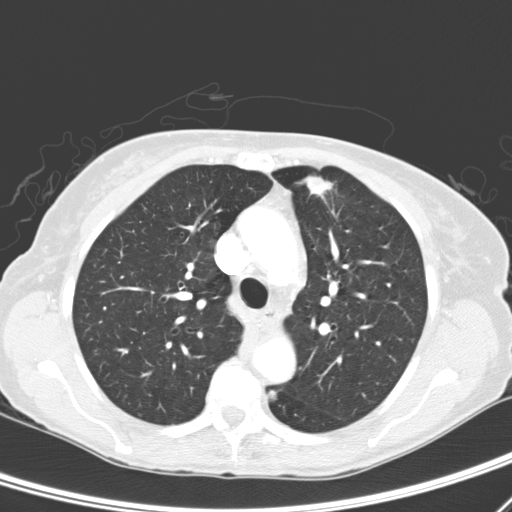
One axial slice (200 of 276, counting up from the lowest) of a chest CT acquired at 120 kVp with the D kernel; the image is 316 mm wide and the slice is 2.00 mm thick.
Two pulmonary nodules on this slice, listed from the image's left to its right. (1) Pulmonary nodule outlined by two of the four readers; box left=268, top=391, right=277, bottom=402 (the union of the readers' outlines on this slice); longest diameter on this slice 6.7 mm on average over the two outlines (6.2–7.2 mm). Ratings, by the readers' most common answer with dissent counted, for the whole nodule: texture split among the readers: 1/5 (non-solid) (one), 3/5 (part-solid) (one); margin split among the readers: 1/5 (indistinct) (one), 2/5 (one); sphericity split among the readers: 3/5 (ovoid) (one), 4/5 (one); calcification absent from both readers; internal structure soft tissue from both readers; subtlety split among the readers: 3/5 (one), 5/5 (one); malignancy likelihood split among the readers: 3/5 (one), 4/5 (one). (2) Pulmonary nodule outlined by three of the four readers; box left=295, top=175, right=336, bottom=199 (the union of the readers' outlines on this slice); median longest diameter on this slice 21.5 mm (readers' outlines 17.7–25.2 mm). Ratings, median across the readers with their spread, for the whole nodule: texture 4/5 at the median of three readers, spread 4/5 to 5/5 (solid); median margin 2/5 (readers ranged 2/5 to 4/5); median sphericity 3/5 (ovoid) (readers ranged 3/5 (ovoid) to 4/5); calcification absent, all three readers agreeing; internal structure soft tissue, all three readers agreeing; subtlety 5/5 from all three readers; malignancy likelihood 5/5, all three readers agreeing. Scale key (1–5): texture non-solid→solid, margin indistinct→circumscribed, sphericity linear→round, subtlety extremely subtle→obvious, malignancy likelihood highly unlikely→highly suspicious of cancer. Box edges are in pixels from the top-left corner of the image.